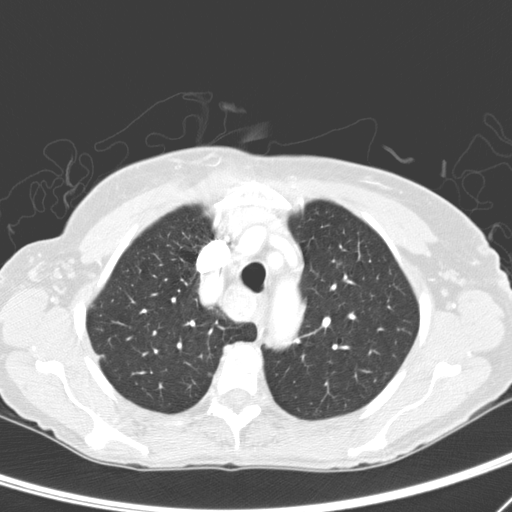
Axial chest CT slice 228 of 276 (counted from the lowest slice); tube voltage 120 kVp, convolution kernel D; slices 2.00 mm thick, image width 316 mm.
Pulmonary nodule, outlined by two of the four readers. Box on this slice left=97, top=355, right=105, bottom=360, the union of the readers' outlines on this slice; the two outlines give a longest diameter on this slice between 4.1 and 4.7 mm. The readers' ratings, as ranges where they differ, for the whole nodule: texture from 1/5 (non-solid) to 2/5 across the two readers; margin from 1/5 (indistinct) to 2/5 across the two readers; sphericity 4/5 from both readers; calcification absent, both readers agreeing; internal structure soft tissue from both readers; subtlety from 3/5 to 4/5 across the two readers; malignancy likelihood 3/5 from both readers. Scale key (1–5): texture non-solid→solid, margin indistinct→circumscribed, sphericity linear→round, subtlety extremely subtle→obvious, malignancy likelihood highly unlikely→highly suspicious of cancer. Box edges are in pixels from the top-left corner of the image.